Chest CT, axial plane, 120 kVp, kernel BONE. Slice 111/225 from the bottom of the scan; thickness 1.25 mm; image width 326 mm.
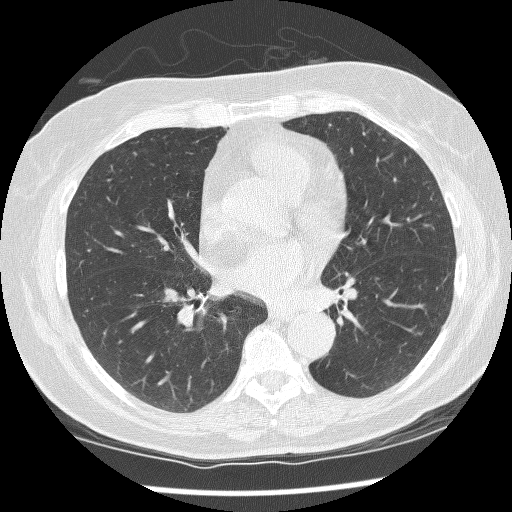
Pulmonary nodule outlined by two of the four readers; box left=132, top=152, right=137, bottom=156 (the union of the readers' outlines on this slice); longest diameter on this slice 2.7–3.7 mm across the two outlines. The readers' ratings, as ranges where they differ, for the whole nodule: texture 5/5 (solid), both readers agreeing; margin from 3/5 to 5/5 (circumscribed) across the two readers; sphericity from 2/5 to 4/5 across the two readers; calcification absent from both readers; internal structure soft tissue from both readers; subtlety 4/5 from both readers; malignancy likelihood rated between 2 and 3 out of 5 by the two readers. Scale key (1–5): texture non-solid→solid, margin indistinct→circumscribed, sphericity linear→round, subtlety extremely subtle→obvious, malignancy likelihood highly unlikely→highly suspicious of cancer. Box edges are in pixels from the top-left corner of the image.